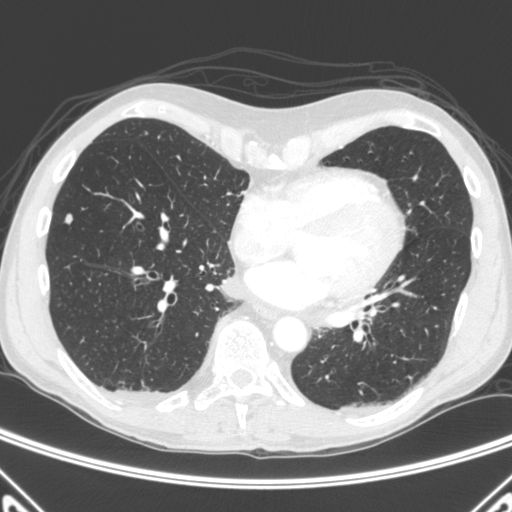
Axial slice 163 of 445 of a chest CT (slice 1 is the lowest), reconstructed with the C kernel at 120 kVp; 1.50 mm slice thickness and 346 mm image width.
Pulmonary nodule outlined by all four readers; box left=64, top=213, right=73, bottom=225 (the union of the readers' outlines on this slice); longest diameter on this slice 7.4 mm on average over the four outlines (6.0–8.4 mm). The readers' prevailing ratings and who disagreed, for the whole nodule: texture 5/5 (solid) by three of four readers; the rest gave 1/5 (non-solid) (one); margin split among the readers: 4/5 (two), 5/5 (circumscribed) (two); sphericity 4/5, all four readers agreeing; calcification absent, all four readers agreeing; internal structure soft tissue, all four readers agreeing; subtlety 5/5, all four readers agreeing; malignancy likelihood 3/5 by three of four readers; the rest gave 4/5 (one). Scale key (1–5): texture non-solid→solid, margin indistinct→circumscribed, sphericity linear→round, subtlety extremely subtle→obvious, malignancy likelihood highly unlikely→highly suspicious of cancer. Box edges are in pixels from the top-left corner of the image.